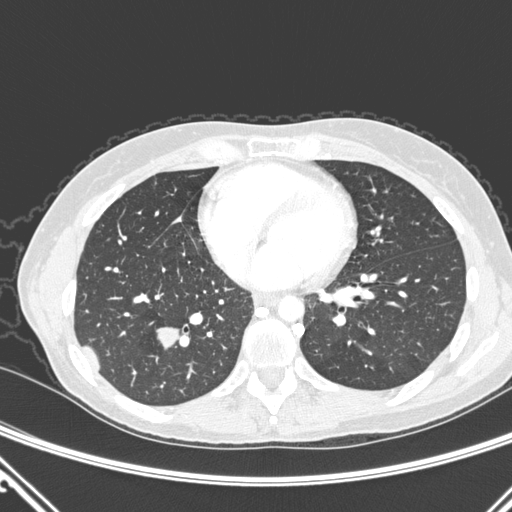
Axial slice 108 of 290 of a chest CT (slice 1 is the lowest), reconstructed with the D kernel at 120 kVp; 1.00 mm slice thickness and 339 mm image width.
Pulmonary nodule, outlined by all four readers. Box on this slice left=156, top=327, right=181, bottom=350, the union of the readers' outlines on this slice; longest diameter on this slice 16.9 mm on average over the four outlines (15.9–17.6 mm). The readers' prevailing ratings and who disagreed, for the whole nodule: texture 5/5 (solid), all four readers agreeing; margin split among the readers: 4/5 (two), 5/5 (circumscribed) (two); sphericity 4/5 by two of four readers; the rest gave 2/5 (one), 5/5 (round) (one); calcification absent from all four readers; internal structure soft tissue from all four readers; subtlety 5/5, all four readers agreeing; malignancy likelihood 5/5 by two of four readers; the rest gave 3/5 (one), 4/5 (one). Scale key (1–5): texture non-solid→solid, margin indistinct→circumscribed, sphericity linear→round, subtlety extremely subtle→obvious, malignancy likelihood highly unlikely→highly suspicious of cancer. Box edges are in pixels from the top-left corner of the image.